Chest CT, axial plane, 120 kVp, kernel B. Slice 143/290 from the bottom of the scan; thickness 2.00 mm; image width 418 mm.
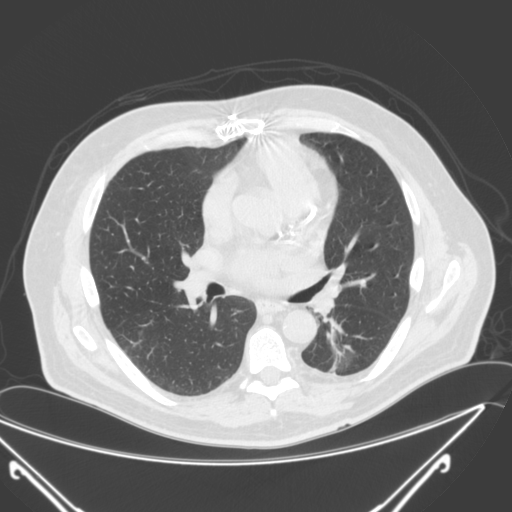
Pulmonary nodule outlined by three of the four readers; box left=138, top=330, right=143, bottom=337 (the union of the readers' outlines on this slice); median longest diameter on this slice 4.4 mm (readers' outlines 4.1–6.6 mm). Ratings, median across the readers with their spread, for the whole nodule: texture 5/5 (solid), all three readers agreeing; median margin 4/5 (readers ranged 4/5 to 5/5 (circumscribed)); sphericity 4/5 at the median of three readers, spread 4/5 to 5/5 (round); calcification absent, all three readers agreeing; internal structure soft tissue, all three readers agreeing; subtlety 5/5 at the median of three readers, spread 4–5; malignancy likelihood 3/5 at the median of three readers, spread 2–3. Scale key (1–5): texture non-solid→solid, margin indistinct→circumscribed, sphericity linear→round, subtlety extremely subtle→obvious, malignancy likelihood highly unlikely→highly suspicious of cancer. Box edges are in pixels from the top-left corner of the image.